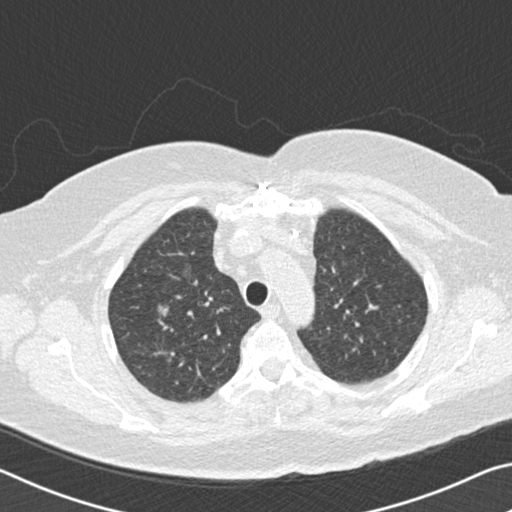
Axial chest CT slice 133 of 167 (counted from the lowest slice); 2.00 mm thick, image width 340 mm. Pulmonary nodule outlined by all four readers; box left=157, top=304, right=169, bottom=317 (the union of the readers' outlines on this slice); median longest diameter on this slice 8.5 mm (readers' outlines 6.3–11.3 mm). Ratings, median across the readers with their spread, for the whole nodule: texture 5/5 (solid), all four readers agreeing; median margin 4/5 (readers ranged 4/5 to 5/5 (circumscribed)); median sphericity 4.5/5 (readers ranged 3/5 (ovoid) to 5/5 (round)); calcification absent from all four readers; internal structure soft tissue from all four readers; median subtlety 5/5 (readers ranged 4–5); median malignancy likelihood 4/5 (readers ranged 3–5). Scale key (1–5): texture non-solid→solid, margin indistinct→circumscribed, sphericity linear→round, subtlety extremely subtle→obvious, malignancy likelihood highly unlikely→highly suspicious of cancer. Box edges are in pixels from the top-left corner of the image.
Acquired at 120 kVp and reconstructed with the B30f kernel.